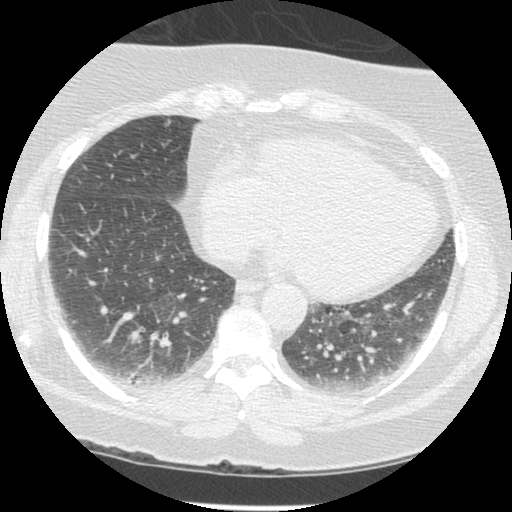
One axial slice (108 of 381, counting up from the lowest) of a chest CT acquired at 120 kVp with the STANDARD kernel; the image is 320 mm wide and the slice is 1.25 mm thick.
Pulmonary nodule at left=165, top=120, right=170, bottom=126 (box = that reader's outline on this slice), outlined by one of the four readers; longest diameter on this slice 4.5 mm. That reader's ratings, for the whole nodule: texture 4/5; margin 5/5 (circumscribed); sphericity 5/5 (round); calcification absent; internal structure soft tissue; subtlety 1/5; malignancy likelihood 2/5. Scale key (1–5): texture non-solid→solid, margin indistinct→circumscribed, sphericity linear→round, subtlety extremely subtle→obvious, malignancy likelihood highly unlikely→highly suspicious of cancer. Box edges are in pixels from the top-left corner of the image.